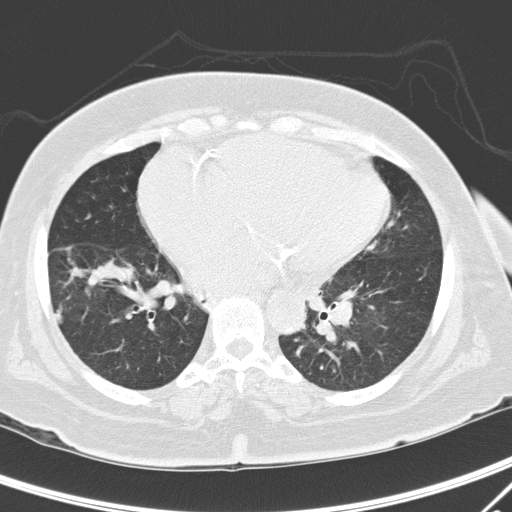
This is axial slice 124 of 295 (slice 1 is the lowest) of a chest CT; the image is 349 mm wide and the slice is 2.00 mm thick. Pulmonary nodule, outlined by three of the four readers. Box on this slice left=55, top=314, right=62, bottom=324, the union of the readers' outlines on this slice; median longest diameter on this slice 7.2 mm (readers' outlines 6.4–7.9 mm). Ratings, median across the readers with their spread, for the whole nodule: texture 5/5 (solid) at the median of three readers, spread 4/5 to 5/5 (solid); median margin 4/5 (readers ranged 1/5 (indistinct) to 4/5); sphericity 3/5 (ovoid) from all three readers; calcification absent, all three readers agreeing; internal structure soft tissue from all three readers; median subtlety 5/5 (readers ranged 4–5); malignancy likelihood 3/5 at the median of three readers, spread 1–4. Scale key (1–5): texture non-solid→solid, margin indistinct→circumscribed, sphericity linear→round, subtlety extremely subtle→obvious, malignancy likelihood highly unlikely→highly suspicious of cancer. Box edges are in pixels from the top-left corner of the image.
Scan settings: 120 kVp, D reconstruction kernel.